Axial slice 58 of 140 of a chest CT (slice 1 is the lowest), reconstructed with the STANDARD kernel at 120 kVp; 2.50 mm slice thickness and 340 mm image width.
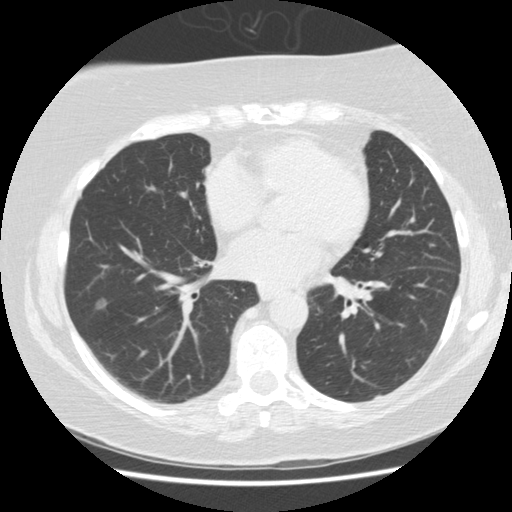
Pulmonary nodule outlined by all four readers; box left=94, top=297, right=107, bottom=310 (the union of the readers' outlines on this slice); median longest diameter on this slice 9.7 mm (readers' outlines 8.9–10.4 mm). Median ratings and the readers' spread, for the whole nodule: median texture 3.5/5 (readers ranged 1/5 (non-solid) to 4/5); margin 4/5 at the median of four readers, spread 3/5 to 5/5 (circumscribed); sphericity 3/5 (ovoid) at the median of four readers, spread 3/5 (ovoid) to 4/5; calcification absent, all four readers agreeing; internal structure soft tissue from all four readers; subtlety 4/5 at the median of four readers, spread 3–4; malignancy likelihood 3/5 at the median of four readers, spread 2–4. Scale key (1–5): texture non-solid→solid, margin indistinct→circumscribed, sphericity linear→round, subtlety extremely subtle→obvious, malignancy likelihood highly unlikely→highly suspicious of cancer. Box edges are in pixels from the top-left corner of the image.